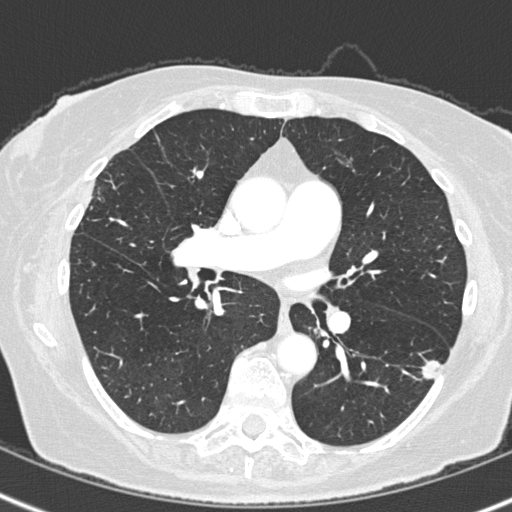
Slice 174/308 of a chest CT, counting up from the lowest; image width 300 mm, slice thickness 1.00 mm. Pulmonary nodule at left=413, top=356, right=443, bottom=380 (box = the union of the readers' outlines on this slice), outlined by all four readers; longest diameter on this slice 12.6–16.5 mm across the four outlines. Ratings across the readers, for the whole nodule: texture from 4/5 to 5/5 (solid) across the four readers; margin from 3/5 to 4/5 across the four readers; sphericity from 3/5 (ovoid) to 5/5 (round) across the four readers; calcification absent from all four readers; internal structure soft tissue, all four readers agreeing; subtlety rated between 4 and 5 out of 5 by the four readers; malignancy likelihood rated between 4 and 5 out of 5 by the four readers. Scale key (1–5): texture non-solid→solid, margin indistinct→circumscribed, sphericity linear→round, subtlety extremely subtle→obvious, malignancy likelihood highly unlikely→highly suspicious of cancer. Box edges are in pixels from the top-left corner of the image.
Scan settings: 120 kVp, B45f reconstruction kernel.